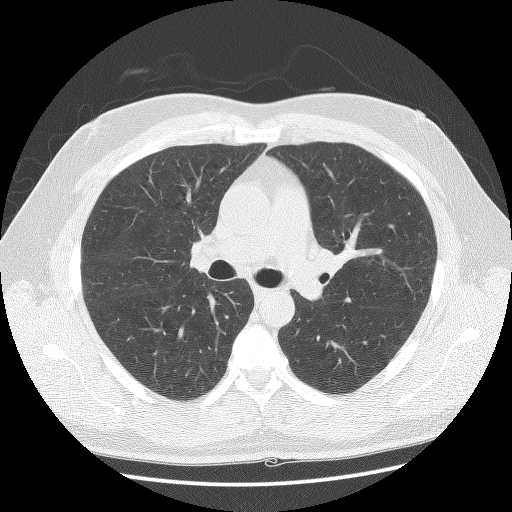
Chest CT, axial plane, 140 kVp, kernel BONE. Slice 74/123 from the bottom of the scan; thickness 2.50 mm; image width 360 mm.
Pulmonary nodule outlined by three of the four readers; box left=344, top=296, right=351, bottom=303 (the union of the readers' outlines on this slice); longest diameter on this slice 5.1 mm on average over the three outlines (4.7–5.4 mm). Ratings, by the readers' most common answer with dissent counted, for the whole nodule: texture 5/5 (solid) by two of three readers; the rest gave 3/5 (part-solid) (one); most readers (two of three) put margin at 4/5, others 5/5 (circumscribed) (one); most readers (two of three) put sphericity at 4/5, others 3/5 (ovoid) (one); calcification absent, all three readers agreeing; internal structure soft tissue from all three readers; most readers (two of three) put subtlety at 4/5, others 5/5 (one); malignancy likelihood 3/5 from all three readers. Scale key (1–5): texture non-solid→solid, margin indistinct→circumscribed, sphericity linear→round, subtlety extremely subtle→obvious, malignancy likelihood highly unlikely→highly suspicious of cancer. Box edges are in pixels from the top-left corner of the image.